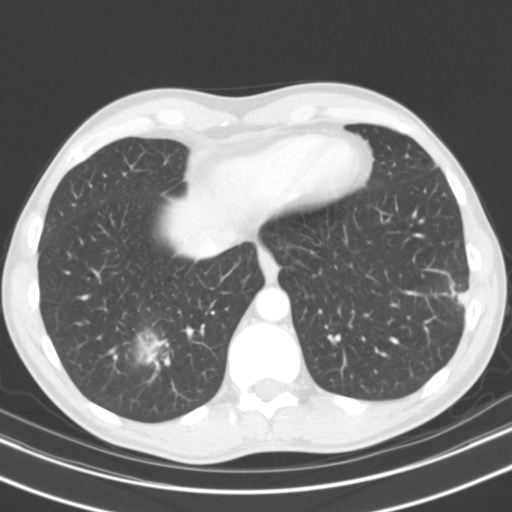
Axial slice 35 of 119 of a chest CT (slice 1 is the lowest), reconstructed with the B31s kernel at 130 kVp; 3.00 mm slice thickness and 333 mm image width.
Two pulmonary nodules on this slice, listed from the image's left to its right. (1) Pulmonary nodule at left=131, top=327, right=162, bottom=366 (box = the union of the readers' outlines on this slice), outlined by all four readers; median longest diameter on this slice 24.8 mm (readers' outlines 21.3–25.4 mm). Ratings, median across the readers with their spread, for the whole nodule: median texture 5/5 (solid) (readers ranged 4/5 to 5/5 (solid)); margin 3.5/5 at the median of four readers, spread 2/5 to 4/5; sphericity 5/5 (round), all four readers agreeing; calcification absent from all four readers; internal structure soft tissue, all four readers agreeing; subtlety 5/5 from all four readers; malignancy likelihood 4.5/5 at the median of four readers, spread 2–5. (2) Pulmonary nodule at left=454, top=289, right=469, bottom=308 (box = the union of the readers' outlines on this slice), outlined by all four readers; longest diameter on this slice 10.5 mm on average over the four outlines (8.2–12.8 mm). Ratings, by the readers' most common answer with dissent counted, for the whole nodule: texture split among the readers: 4/5 (two), 5/5 (solid) (two); most readers (three of four) put margin at 4/5, others 2/5 (one); sphericity 3/5 (ovoid) by two of four readers; the rest gave 4/5 (one), 5/5 (round) (one); calcification absent from all four readers; internal structure soft tissue, all four readers agreeing; most readers (three of four) put subtlety at 5/5, others 4/5 (one); malignancy likelihood split among the readers: 2/5 (one), 3/5 (one), 4/5 (one), 5/5 (one). Scale key (1–5): texture non-solid→solid, margin indistinct→circumscribed, sphericity linear→round, subtlety extremely subtle→obvious, malignancy likelihood highly unlikely→highly suspicious of cancer. Box edges are in pixels from the top-left corner of the image.